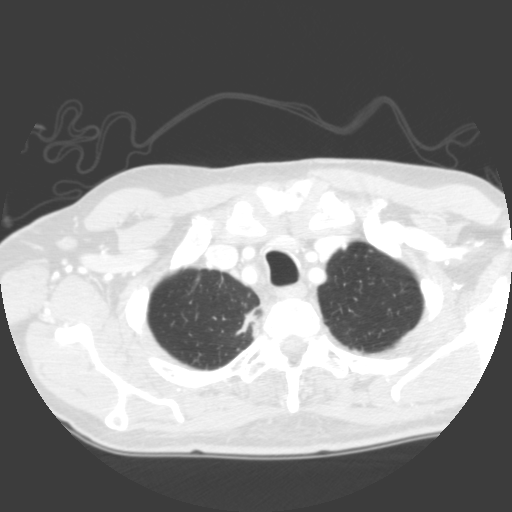
Slice 297/335 of a chest CT, counting up from the lowest; image width 319 mm, slice thickness 2.00 mm. Pulmonary nodule at left=245, top=303, right=248, bottom=309 (box = that reader's outline on this slice), outlined by one of the four readers; longest diameter on this slice 4.2 mm. That reader's ratings, for the whole nodule: texture 4/5; margin 3/5; sphericity 4/5; calcification absent; internal structure soft tissue; subtlety 2/5; malignancy likelihood 1/5. Scale key (1–5): texture non-solid→solid, margin indistinct→circumscribed, sphericity linear→round, subtlety extremely subtle→obvious, malignancy likelihood highly unlikely→highly suspicious of cancer. Box edges are in pixels from the top-left corner of the image.
Tube voltage 120 kVp; convolution kernel B.